One axial slice (290 of 484, counting up from the lowest) of a chest CT acquired at 120 kVp with the STANDARD kernel; the image is 340 mm wide and the slice is 1.25 mm thick.
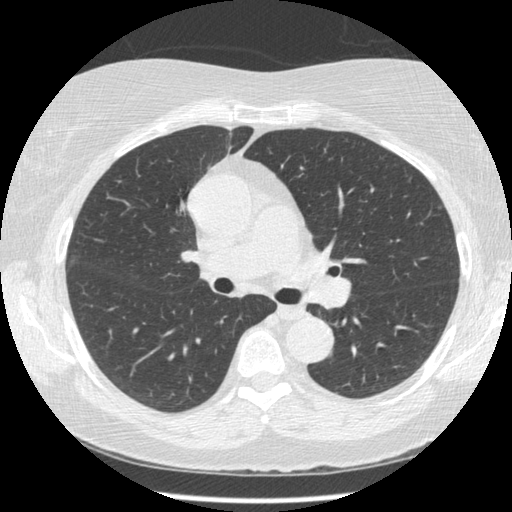
Pulmonary nodule outlined by one of the four readers; box left=438, top=206, right=442, bottom=210 (that reader's outline on this slice); longest diameter on this slice 3.3 mm. Ratings by that reader, for the whole nodule: texture 5/5 (solid); margin 4/5; sphericity 4/5; calcification absent; internal structure soft tissue; subtlety 5/5; malignancy likelihood 3/5. Scale key (1–5): texture non-solid→solid, margin indistinct→circumscribed, sphericity linear→round, subtlety extremely subtle→obvious, malignancy likelihood highly unlikely→highly suspicious of cancer. Box edges are in pixels from the top-left corner of the image.